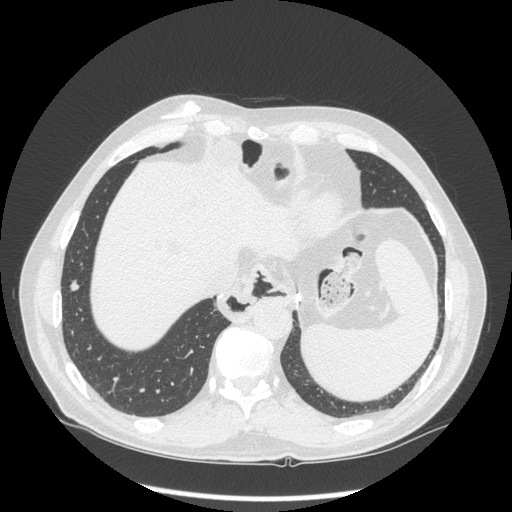
Slice 78/297 of a chest CT, counting up from the lowest; image width 403 mm, slice thickness 1.25 mm. Pulmonary nodule at left=69, top=279, right=80, bottom=291 (box = the union of the readers' outlines on this slice), outlined by all four readers; median longest diameter on this slice 9.5 mm (readers' outlines 8.8–10.2 mm). Median ratings and the readers' spread, for the whole nodule: texture 5/5 (solid) at the median of four readers, spread 4/5 to 5/5 (solid); median margin 4.5/5 (readers ranged 3/5 to 5/5 (circumscribed)); sphericity 4/5 at the median of four readers, spread 3/5 (ovoid) to 4/5; calcification absent from all four readers; internal structure soft tissue from all four readers; median subtlety 4.5/5 (readers ranged 3–5); malignancy likelihood 3/5 at the median of four readers, spread 1–4. Scale key (1–5): texture non-solid→solid, margin indistinct→circumscribed, sphericity linear→round, subtlety extremely subtle→obvious, malignancy likelihood highly unlikely→highly suspicious of cancer. Box edges are in pixels from the top-left corner of the image.
Scan settings: 120 kVp, STANDARD reconstruction kernel.